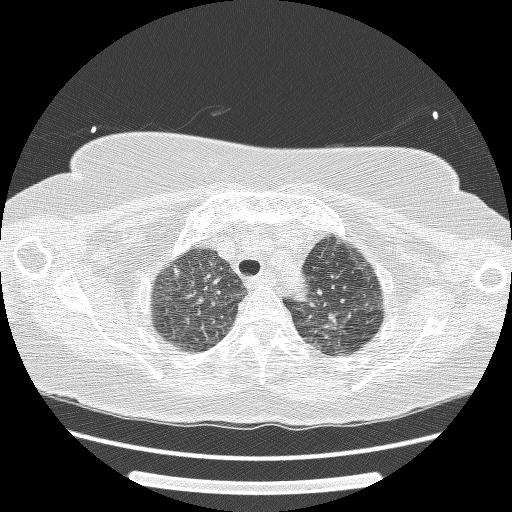
Axial chest CT slice 128 of 162 (counted from the lowest slice); 1.25 mm thick, image width 360 mm. Pulmonary nodule at left=174, top=267, right=179, bottom=275 (box = the union of the readers' outlines on this slice), outlined by all four readers, three of them on this slice; the three outlines give a longest diameter on this slice between 3.1 and 6.0 mm. Ratings across the readers, for the whole nodule: texture 5/5 (solid), all four readers agreeing; margin 5/5 (circumscribed) from all four readers; sphericity from 3/5 (ovoid) to 4/5 across the four readers; calcification solid calcification from all four readers; internal structure soft tissue, all four readers agreeing; subtlety from 4/5 to 5/5 across the four readers; malignancy likelihood 1/5 from all four readers. Scale key (1–5): texture non-solid→solid, margin indistinct→circumscribed, sphericity linear→round, subtlety extremely subtle→obvious, malignancy likelihood highly unlikely→highly suspicious of cancer. Box edges are in pixels from the top-left corner of the image.
Scan settings: 120 kVp, BONE reconstruction kernel.